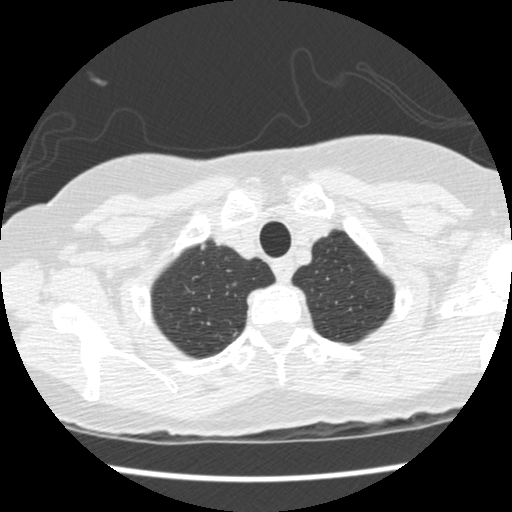
Axial slice 411 of 458 of a chest CT (slice 1 is the lowest), reconstructed with the STANDARD kernel at 120 kVp; 1.25 mm slice thickness and 300 mm image width.
Pulmonary nodule at left=200, top=243, right=206, bottom=251 (box = the union of the readers' outlines on this slice), outlined by all four readers, three of them on this slice; longest diameter on this slice 4.4 mm on average over the three outlines (3.9–5.2 mm). The readers' prevailing ratings and who disagreed, for the whole nodule: most readers (three of four) put texture at 5/5 (solid), others 4/5 (one); margin split among the readers: 4/5 (two), 5/5 (circumscribed) (two); sphericity 3/5 (ovoid) by two of four readers; the rest gave 4/5 (one), 5/5 (round) (one); calcification absent from all four readers; internal structure soft tissue, all four readers agreeing; subtlety split among the readers: 4/5 (two), 5/5 (two); malignancy likelihood 4/5 by two of four readers; the rest gave 2/5 (one), 3/5 (one). Scale key (1–5): texture non-solid→solid, margin indistinct→circumscribed, sphericity linear→round, subtlety extremely subtle→obvious, malignancy likelihood highly unlikely→highly suspicious of cancer. Box edges are in pixels from the top-left corner of the image.